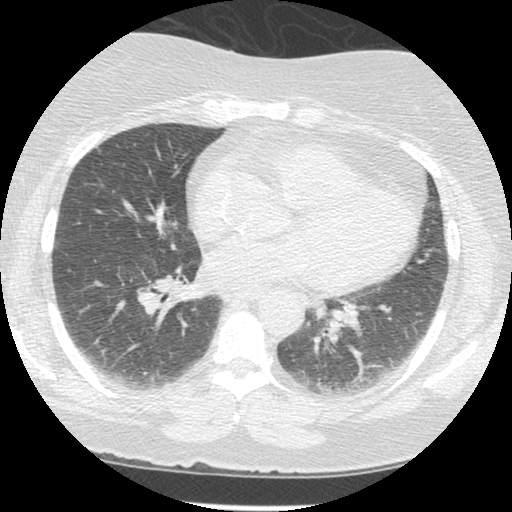
Axial slice 150 of 381 of a chest CT (slice 1 is the lowest), reconstructed with the STANDARD kernel at 120 kVp; 1.25 mm slice thickness and 320 mm image width.
Pulmonary nodule, outlined by three of the four readers, two of them on this slice. Box on this slice left=98, top=149, right=100, bottom=153, the union of the readers' outlines on this slice; the two outlines give a longest diameter on this slice of 2.3 mm. The readers' ratings, as ranges where they differ, for the whole nodule: texture from 1/5 (non-solid) to 5/5 (solid) across the three readers; margin from 3/5 to 5/5 (circumscribed) across the three readers; sphericity from 3/5 (ovoid) to 5/5 (round) across the three readers; calcification absent, all three readers agreeing; internal structure soft tissue from all three readers; subtlety from 3/5 to 5/5 across the three readers; malignancy likelihood from 2/5 to 3/5 across the three readers. Scale key (1–5): texture non-solid→solid, margin indistinct→circumscribed, sphericity linear→round, subtlety extremely subtle→obvious, malignancy likelihood highly unlikely→highly suspicious of cancer. Box edges are in pixels from the top-left corner of the image.